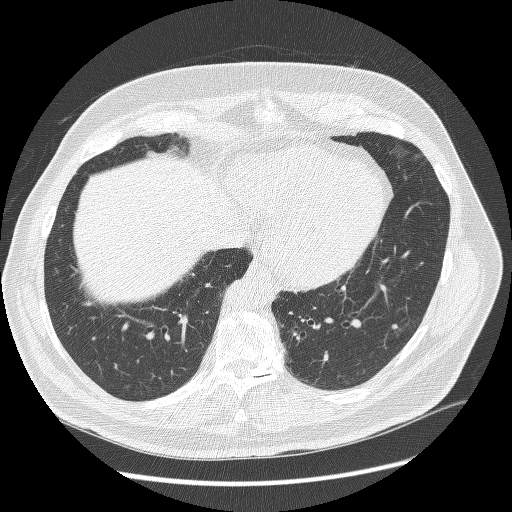
Slice 96/258 of a chest CT, counting up from the lowest; image width 392 mm, slice thickness 1.25 mm. Pulmonary nodule at left=391, top=324, right=398, bottom=330 (box = the union of the readers' outlines on this slice), outlined by all four readers; median longest diameter on this slice 5.3 mm (readers' outlines 3.8–5.8 mm). Median ratings and the readers' spread, for the whole nodule: texture 4.5/5 at the median of four readers, spread 4/5 to 5/5 (solid); margin 4/5 at the median of four readers, spread 4/5 to 5/5 (circumscribed); sphericity 4.5/5 at the median of four readers, spread 3/5 (ovoid) to 5/5 (round); calcification absent from all four readers; internal structure soft tissue from all four readers; median subtlety 3.5/5 (readers ranged 2–5); median malignancy likelihood 3/5 (readers ranged 2–3). Scale key (1–5): texture non-solid→solid, margin indistinct→circumscribed, sphericity linear→round, subtlety extremely subtle→obvious, malignancy likelihood highly unlikely→highly suspicious of cancer. Box edges are in pixels from the top-left corner of the image.
Acquired at 120 kVp and reconstructed with the BONE kernel.